Axial chest CT slice 170 of 258 (counted from the lowest slice); tube voltage 120 kVp, convolution kernel STANDARD; slices 1.25 mm thick, image width 440 mm.
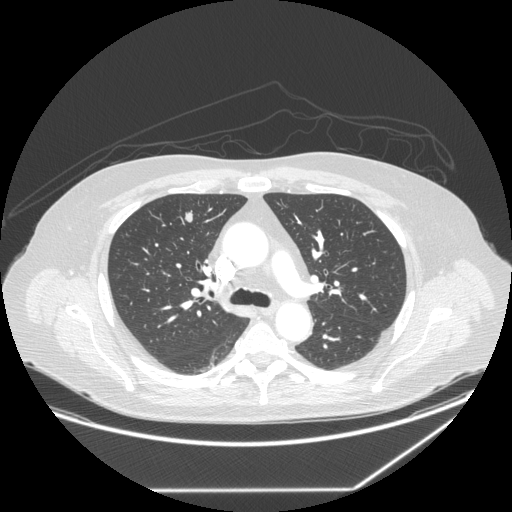
Pulmonary nodule outlined by all four readers; box left=185, top=212, right=193, bottom=223 (the union of the readers' outlines on this slice); longest diameter on this slice 9.6 mm on average over the four outlines (9.0–10.5 mm). The readers' prevailing ratings and who disagreed, for the whole nodule: texture 5/5 (solid), all four readers agreeing; margin 5/5 (circumscribed) by three of four readers; the rest gave 4/5 (one); most readers (three of four) put sphericity at 3/5 (ovoid), others 5/5 (round) (one); calcification absent from all four readers; internal structure soft tissue from all four readers; subtlety 5/5 by two of four readers; the rest gave 3/5 (one), 4/5 (one); malignancy likelihood 3/5 by two of four readers; the rest gave 2/5 (one), 4/5 (one). Scale key (1–5): texture non-solid→solid, margin indistinct→circumscribed, sphericity linear→round, subtlety extremely subtle→obvious, malignancy likelihood highly unlikely→highly suspicious of cancer. Box edges are in pixels from the top-left corner of the image.